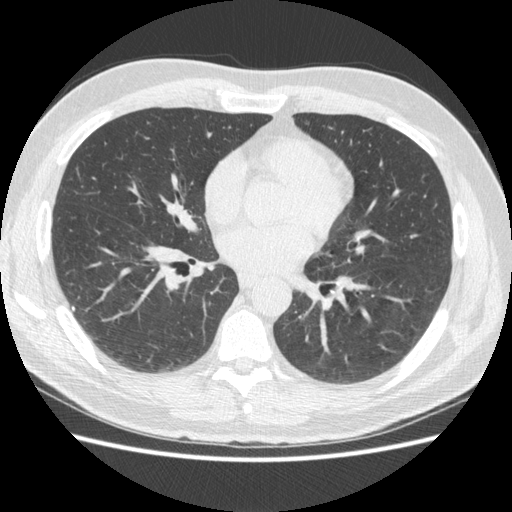
Axial chest CT slice 245 of 477 (counted from the lowest slice); tube voltage 120 kVp, convolution kernel STANDARD; slices 1.25 mm thick, image width 360 mm.
Pulmonary nodule at left=71, top=307, right=75, bottom=311 (box = that reader's outline on this slice), outlined by one of the four readers; longest diameter on this slice 4.0 mm. That reader's ratings, for the whole nodule: texture 5/5 (solid); margin 5/5 (circumscribed); sphericity 5/5 (round); calcification absent; internal structure soft tissue; subtlety 3/5; malignancy likelihood 2/5. Scale key (1–5): texture non-solid→solid, margin indistinct→circumscribed, sphericity linear→round, subtlety extremely subtle→obvious, malignancy likelihood highly unlikely→highly suspicious of cancer. Box edges are in pixels from the top-left corner of the image.